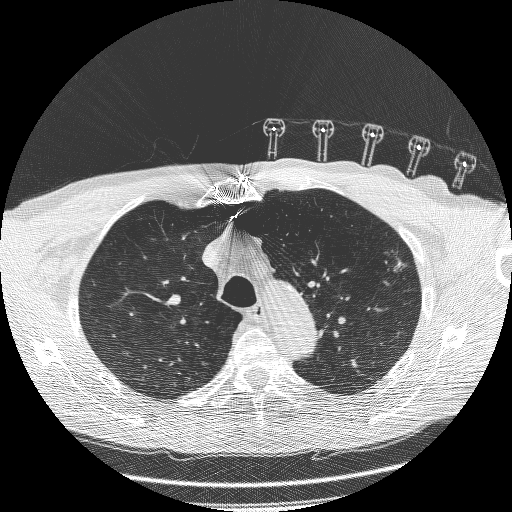
Slice 201/260 of a chest CT, counting up from the lowest; image width 360 mm, slice thickness 1.25 mm. Pulmonary nodule at left=391, top=256, right=409, bottom=274 (box = the union of the readers' outlines on this slice), outlined by three of the four readers; median longest diameter on this slice 11.0 mm (readers' outlines 9.6–13.6 mm). Median ratings and the readers' spread, for the whole nodule: texture 4/5 at the median of three readers, spread 3/5 (part-solid) to 5/5 (solid); margin 2/5 at the median of three readers, spread 1/5 (indistinct) to 3/5; median sphericity 3/5 (ovoid) (readers ranged 2/5 to 3/5 (ovoid)); calcification absent from all three readers; internal structure soft tissue, all three readers agreeing; median subtlety 5/5 (readers ranged 4–5); malignancy likelihood 4/5 at the median of three readers, spread 3–5. Scale key (1–5): texture non-solid→solid, margin indistinct→circumscribed, sphericity linear→round, subtlety extremely subtle→obvious, malignancy likelihood highly unlikely→highly suspicious of cancer. Box edges are in pixels from the top-left corner of the image.
Scan settings: 120 kVp, BONE reconstruction kernel.